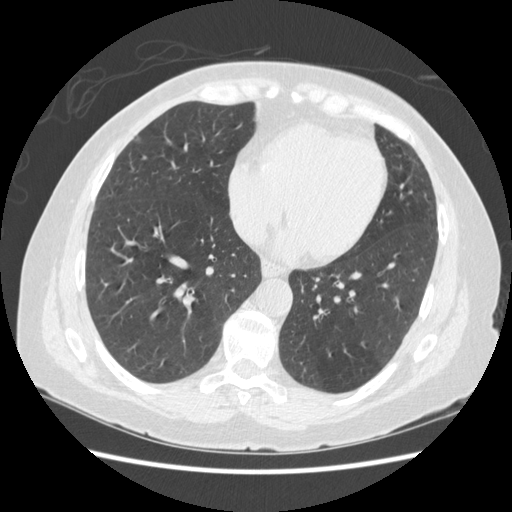
One axial slice (179 of 487, counting up from the lowest) of a chest CT acquired at 120 kVp with the STANDARD kernel; the image is 360 mm wide and the slice is 1.25 mm thick.
Pulmonary nodule at left=133, top=136, right=140, bottom=143 (box = the union of the readers' outlines on this slice), outlined by two of the four readers; the two outlines give a longest diameter on this slice between 3.8 and 5.7 mm. The readers' ratings, as ranges where they differ, for the whole nodule: texture from 2/5 to 5/5 (solid) across the two readers; margin from 3/5 to 5/5 (circumscribed) across the two readers; sphericity 4/5 from both readers; calcification absent, both readers agreeing; internal structure soft tissue, both readers agreeing; subtlety rated between 2 and 4 out of 5 by the two readers; malignancy likelihood rated between 2 and 3 out of 5 by the two readers. Scale key (1–5): texture non-solid→solid, margin indistinct→circumscribed, sphericity linear→round, subtlety extremely subtle→obvious, malignancy likelihood highly unlikely→highly suspicious of cancer. Box edges are in pixels from the top-left corner of the image.